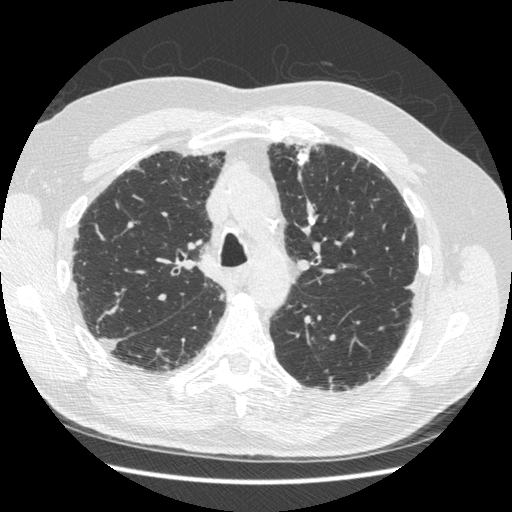
Axial chest CT slice 347 of 497 (counted from the lowest slice); 1.25 mm thick, image width 360 mm. Pulmonary nodule outlined by all four readers; box left=296, top=149, right=309, bottom=167 (the union of the readers' outlines on this slice); longest diameter on this slice 11.4 mm on average over the four outlines (10.0–13.1 mm). Ratings, by the readers' most common answer with dissent counted, for the whole nodule: texture 5/5 (solid), all four readers agreeing; most readers (three of four) put margin at 5/5 (circumscribed), others 3/5 (one); sphericity 5/5 (round) by two of four readers; the rest gave 2/5 (one), 4/5 (one); calcification solid calcification from all four readers; internal structure soft tissue, all four readers agreeing; subtlety 5/5, all four readers agreeing; malignancy likelihood 1/5 from all four readers. Scale key (1–5): texture non-solid→solid, margin indistinct→circumscribed, sphericity linear→round, subtlety extremely subtle→obvious, malignancy likelihood highly unlikely→highly suspicious of cancer. Box edges are in pixels from the top-left corner of the image.
Acquired at 120 kVp and reconstructed with the STANDARD kernel.